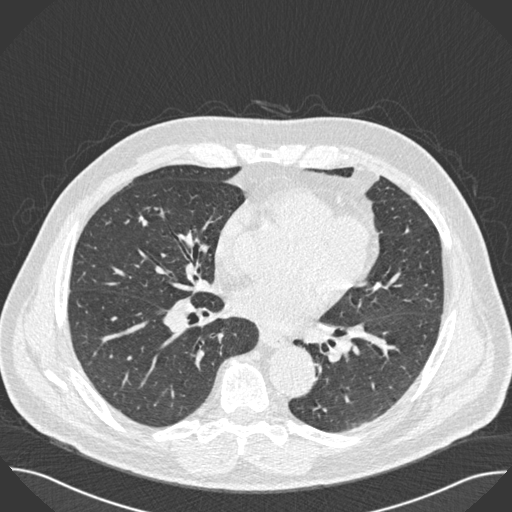
One axial slice (260 of 493, counting up from the lowest) of a chest CT acquired at 120 kVp with the B30f kernel; the image is 390 mm wide and the slice is 0.75 mm thick.
Pulmonary nodule, outlined by all four readers. Box on this slice left=139, top=215, right=148, bottom=227, the union of the readers' outlines on this slice; median longest diameter on this slice 5.3 mm (readers' outlines 3.4–9.6 mm). Ratings, median across the readers with their spread, for the whole nodule: texture 5/5 (solid), all four readers agreeing; median margin 4.5/5 (readers ranged 3/5 to 5/5 (circumscribed)); median sphericity 3.5/5 (readers ranged 3/5 (ovoid) to 5/5 (round)); calcification solid calcification from all four readers; internal structure soft tissue from all four readers; subtlety 5/5 at the median of four readers, spread 4–5; malignancy likelihood 1/5 from all four readers. Scale key (1–5): texture non-solid→solid, margin indistinct→circumscribed, sphericity linear→round, subtlety extremely subtle→obvious, malignancy likelihood highly unlikely→highly suspicious of cancer. Box edges are in pixels from the top-left corner of the image.